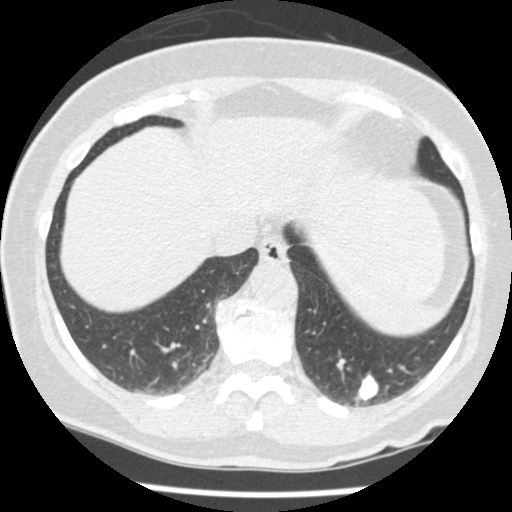
Axial chest CT slice 119 of 465 (counted from the lowest slice); tube voltage 120 kVp, convolution kernel STANDARD; slices 1.25 mm thick, image width 300 mm.
Pulmonary nodule outlined by all four readers; box left=358, top=373, right=379, bottom=401 (the union of the readers' outlines on this slice); longest diameter on this slice 15.2–16.3 mm across the four outlines. Ratings across the readers, for the whole nodule: texture 5/5 (solid), all four readers agreeing; margin from 3/5 to 5/5 (circumscribed) across the four readers; sphericity from 3/5 (ovoid) to 4/5 across the four readers; calcification: absent (two), solid calcification (one), central calcification (one); internal structure soft tissue, all four readers agreeing; subtlety 5/5 from all four readers; malignancy likelihood 1–5/5 (the readers disagree). Scale key (1–5): texture non-solid→solid, margin indistinct→circumscribed, sphericity linear→round, subtlety extremely subtle→obvious, malignancy likelihood highly unlikely→highly suspicious of cancer. Box edges are in pixels from the top-left corner of the image.